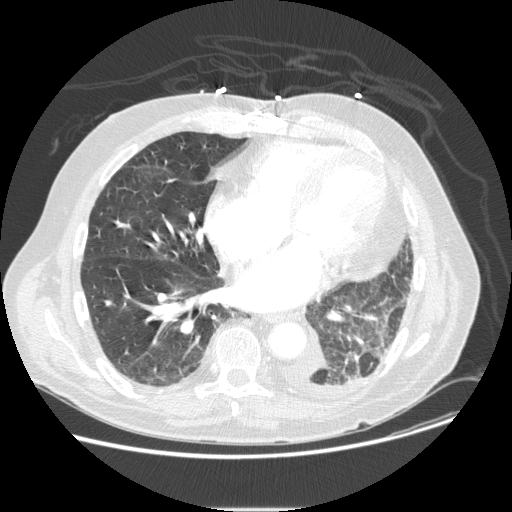
Chest CT, axial plane, 120 kVp, kernel STANDARD. Slice 108/232 from the bottom of the scan; thickness 1.25 mm; image width 400 mm.
The readers outlined no nodule of 3 mm or more on this slice.